Chest CT, axial plane, 135 kVp, kernel FC03. Slice 65/183 from the bottom of the scan; thickness 2.00 mm; image width 484 mm.
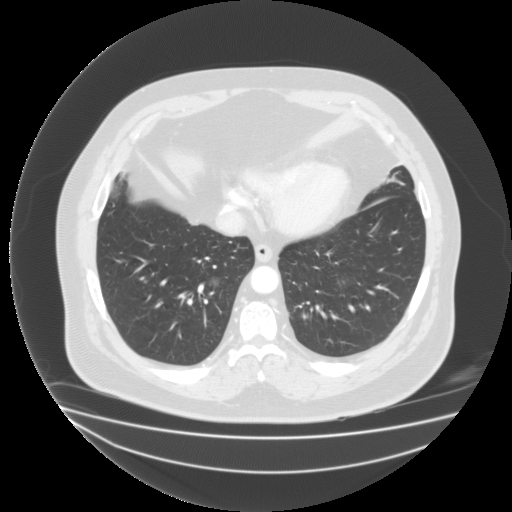
Pulmonary nodule at left=208, top=277, right=220, bottom=287 (box = the union of the readers' outlines on this slice), outlined by two of the four readers; median longest diameter on this slice 12.4 mm (readers' outlines 12.0–12.7 mm). Ratings, median across the readers with their spread, for the whole nodule: texture 1.5/5 at the median of two readers, spread 1/5 (non-solid) to 2/5; margin 2/5 from both readers; sphericity 3.5/5 at the median of two readers, spread 3/5 (ovoid) to 4/5; calcification absent, both readers agreeing; internal structure split among the readers: soft tissue (one), fluid (one); median subtlety 3/5 (readers ranged 2–4); malignancy likelihood 3/5 from both readers. Scale key (1–5): texture non-solid→solid, margin indistinct→circumscribed, sphericity linear→round, subtlety extremely subtle→obvious, malignancy likelihood highly unlikely→highly suspicious of cancer. Box edges are in pixels from the top-left corner of the image.